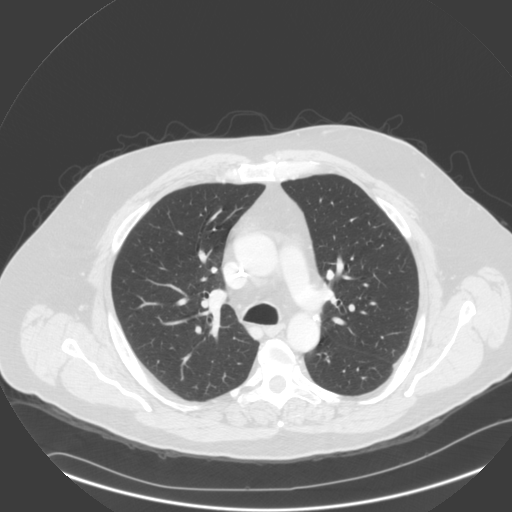
This is axial slice 206 of 305 (slice 1 is the lowest) of a chest CT; the image is 427 mm wide and the slice is 2.00 mm thick. This slice carries no reader outline of a nodule 3 mm or larger.
Scan settings: 140 kVp, B reconstruction kernel.